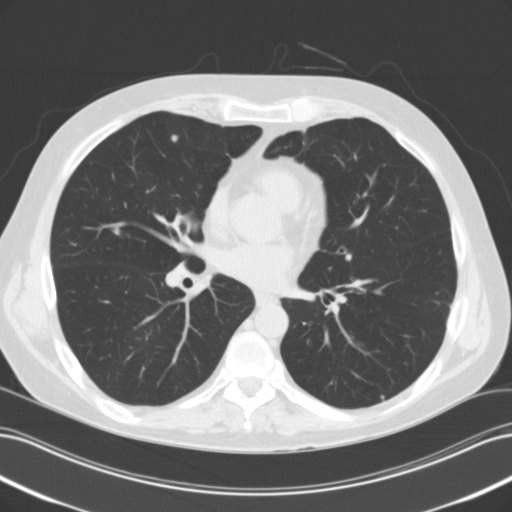
Slice 58/118 of a chest CT, counting up from the lowest; image width 362 mm, slice thickness 3.00 mm. Two pulmonary nodules on this slice, listed from the image's left to its right. (1) Pulmonary nodule outlined by three of the four readers; box left=170, top=134, right=179, bottom=143 (the union of the readers' outlines on this slice); longest diameter on this slice 6.4 mm on average over the three outlines (5.7–7.3 mm). Ratings, by the readers' most common answer with dissent counted, for the whole nodule: most readers (two of three) put texture at 4/5, others 5/5 (solid) (one); margin 4/5 by two of three readers; the rest gave 3/5 (one); sphericity 4/5 from all three readers; calcification absent from all three readers; internal structure soft tissue from all three readers; subtlety split among the readers: 1/5 (one), 2/5 (one), 5/5 (one); malignancy likelihood 3/5 by two of three readers; the rest gave 2/5 (one). (2) Pulmonary nodule, outlined by two of the four readers. Box on this slice left=379, top=394, right=386, bottom=401, the union of the readers' outlines on this slice; median longest diameter on this slice 4.5 mm (readers' outlines 3.5–5.4 mm). Median ratings and the readers' spread, for the whole nodule: median texture 4.5/5 (readers ranged 4/5 to 5/5 (solid)); median margin 4/5 (readers ranged 3/5 to 5/5 (circumscribed)); median sphericity 4.5/5 (readers ranged 4/5 to 5/5 (round)); calcification absent from both readers; internal structure soft tissue from both readers; median subtlety 3.5/5 (readers ranged 2–5); malignancy likelihood 2.5/5 at the median of two readers, spread 2–3. Scale key (1–5): texture non-solid→solid, margin indistinct→circumscribed, sphericity linear→round, subtlety extremely subtle→obvious, malignancy likelihood highly unlikely→highly suspicious of cancer. Box edges are in pixels from the top-left corner of the image.
Acquired at 120 kVp and reconstructed with the B31f kernel.